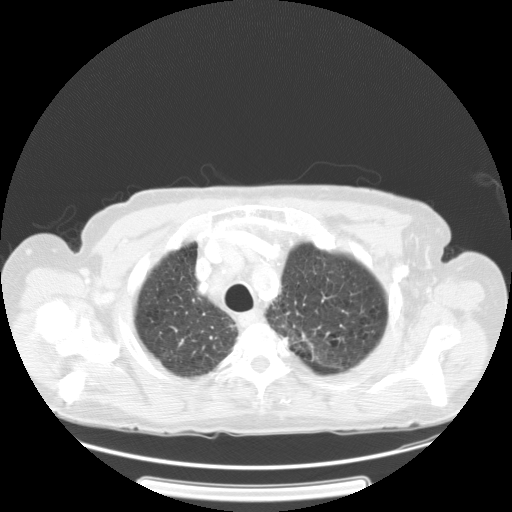
This is axial slice 113 of 137 (slice 1 is the lowest) of a chest CT; the image is 400 mm wide and the slice is 2.50 mm thick. Pulmonary nodule at left=282, top=336, right=288, bottom=346 (box = that reader's outline on this slice), outlined by one of the four readers; longest diameter on this slice 8.4 mm. Ratings by that reader, for the whole nodule: texture 3/5 (part-solid); margin 1/5 (indistinct); sphericity 4/5; calcification absent; internal structure soft tissue; subtlety 4/5; malignancy likelihood 3/5. Scale key (1–5): texture non-solid→solid, margin indistinct→circumscribed, sphericity linear→round, subtlety extremely subtle→obvious, malignancy likelihood highly unlikely→highly suspicious of cancer. Box edges are in pixels from the top-left corner of the image.
Scan settings: 120 kVp, STANDARD reconstruction kernel.